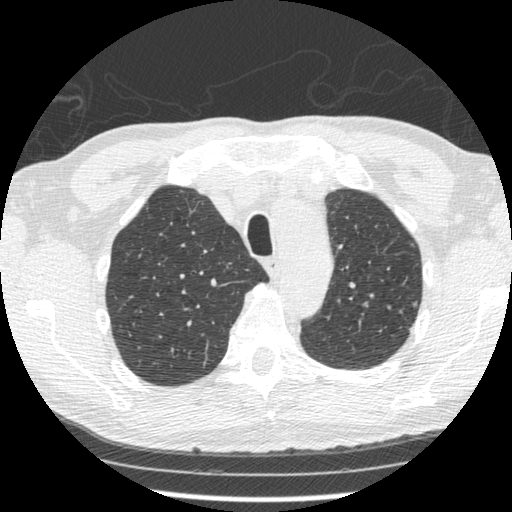
One axial slice (393 of 481, counting up from the lowest) of a chest CT acquired at 120 kVp with the STANDARD kernel; the image is 340 mm wide and the slice is 1.25 mm thick.
Pulmonary nodule, outlined by one of the four readers. Box on this slice left=412, top=301, right=418, bottom=308, that reader's outline on this slice; longest diameter on this slice 5.4 mm. That reader's ratings, for the whole nodule: texture 2/5; margin 2/5; sphericity 4/5; calcification absent; internal structure soft tissue; subtlety 3/5; malignancy likelihood 3/5. Scale key (1–5): texture non-solid→solid, margin indistinct→circumscribed, sphericity linear→round, subtlety extremely subtle→obvious, malignancy likelihood highly unlikely→highly suspicious of cancer. Box edges are in pixels from the top-left corner of the image.